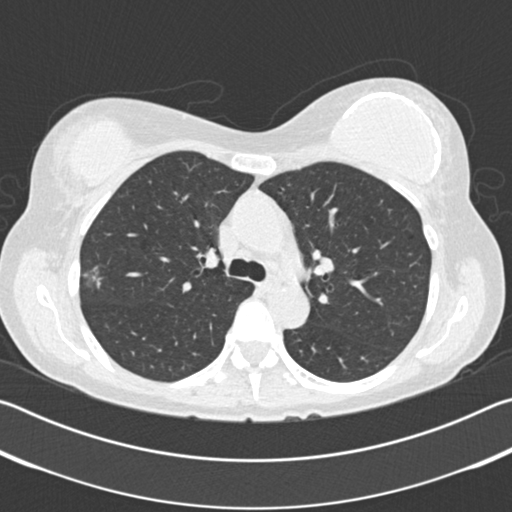
Slice 125/183 of a chest CT, counting up from the lowest; image width 340 mm, slice thickness 2.00 mm. Pulmonary nodule, outlined by three of the four readers, one of them on this slice. Box on this slice left=89, top=264, right=105, bottom=291, the one reader's outline on this slice; longest diameter on this slice 18.0 mm. Ratings across the readers, for the whole nodule: texture from 3/5 (part-solid) to 5/5 (solid) across the three readers; margin from 2/5 to 5/5 (circumscribed) across the three readers; sphericity from 4/5 to 5/5 (round) across the three readers; calcification: absent (two), solid calcification (one); internal structure soft tissue, all three readers agreeing; subtlety 2–5/5 (the readers disagree); malignancy likelihood rated between 1 and 5 out of 5 by the three readers. Scale key (1–5): texture non-solid→solid, margin indistinct→circumscribed, sphericity linear→round, subtlety extremely subtle→obvious, malignancy likelihood highly unlikely→highly suspicious of cancer. Box edges are in pixels from the top-left corner of the image.
Scan settings: 120 kVp, B30f reconstruction kernel.